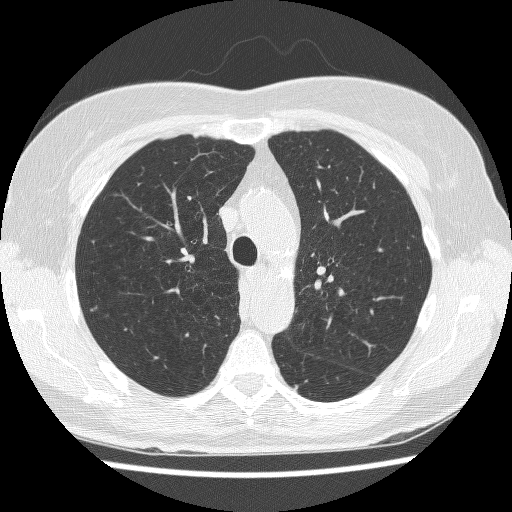
Axial slice 176 of 241 of a chest CT (slice 1 is the lowest), reconstructed with the BONE kernel at 120 kVp; 1.25 mm slice thickness and 312 mm image width.
Pulmonary nodule, outlined by one of the four readers. Box on this slice left=91, top=240, right=95, bottom=244, that reader's outline on this slice; longest diameter on this slice 3.0 mm. Ratings by that reader, for the whole nodule: texture 3/5 (part-solid); margin 4/5; sphericity 4/5; calcification absent; internal structure soft tissue; subtlety 2/5; malignancy likelihood 3/5. Scale key (1–5): texture non-solid→solid, margin indistinct→circumscribed, sphericity linear→round, subtlety extremely subtle→obvious, malignancy likelihood highly unlikely→highly suspicious of cancer. Box edges are in pixels from the top-left corner of the image.